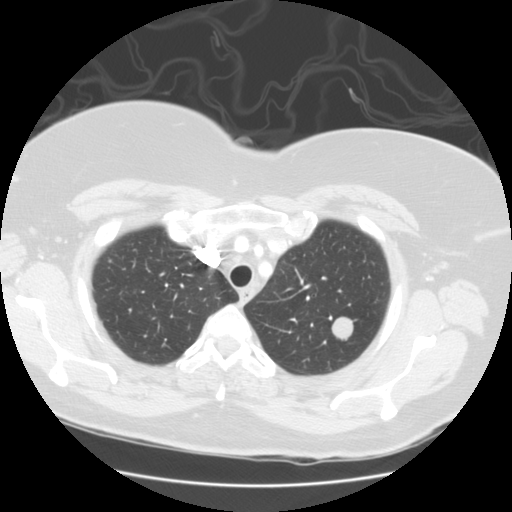
Slice 111/127 of a chest CT, counting up from the lowest; image width 360 mm, slice thickness 2.50 mm. Pulmonary nodule, outlined by all four readers. Box on this slice left=330, top=315, right=355, bottom=343, the union of the readers' outlines on this slice; longest diameter on this slice 18.7 mm on average over the four outlines (17.3–20.1 mm). The readers' prevailing ratings and who disagreed, for the whole nodule: texture 5/5 (solid), all four readers agreeing; most readers (three of four) put margin at 5/5 (circumscribed), others 4/5 (one); sphericity split among the readers: 4/5 (two), 5/5 (round) (two); calcification absent from all four readers; internal structure soft tissue, all four readers agreeing; subtlety 5/5 from all four readers; malignancy likelihood 5/5 by two of four readers; the rest gave 2/5 (one), 4/5 (one). Scale key (1–5): texture non-solid→solid, margin indistinct→circumscribed, sphericity linear→round, subtlety extremely subtle→obvious, malignancy likelihood highly unlikely→highly suspicious of cancer. Box edges are in pixels from the top-left corner of the image.
Acquired at 120 kVp and reconstructed with the STANDARD kernel.